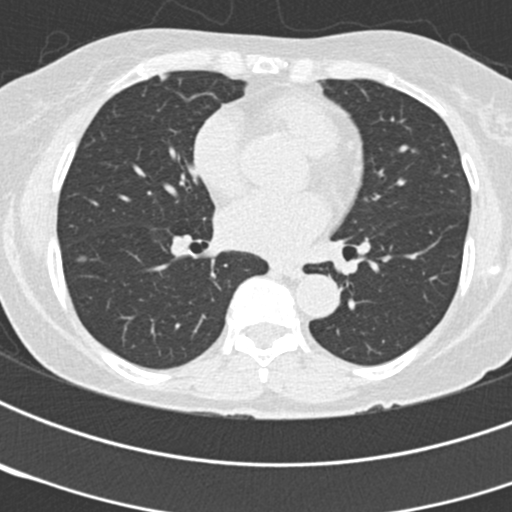
Axial slice 86 of 171 of a chest CT (slice 1 is the lowest), reconstructed with the B30f kernel at 120 kVp; 2.00 mm slice thickness and 280 mm image width.
Pulmonary nodule, outlined by all four readers. Box on this slice left=74, top=254, right=87, bottom=262, the union of the readers' outlines on this slice; longest diameter on this slice 4.7–7.4 mm across the four outlines. Ratings across the readers, for the whole nodule: texture from 4/5 to 5/5 (solid) across the four readers; margin from 4/5 to 5/5 (circumscribed) across the four readers; sphericity from 3/5 (ovoid) to 5/5 (round) across the four readers; calcification absent from all four readers; internal structure soft tissue from all four readers; subtlety from 4/5 to 5/5 across the four readers; malignancy likelihood from 2/5 to 4/5 across the four readers. Scale key (1–5): texture non-solid→solid, margin indistinct→circumscribed, sphericity linear→round, subtlety extremely subtle→obvious, malignancy likelihood highly unlikely→highly suspicious of cancer. Box edges are in pixels from the top-left corner of the image.